Chest CT, axial plane, 140 kVp, kernel BONE. Slice 66/127 from the bottom of the scan; thickness 2.50 mm; image width 300 mm.
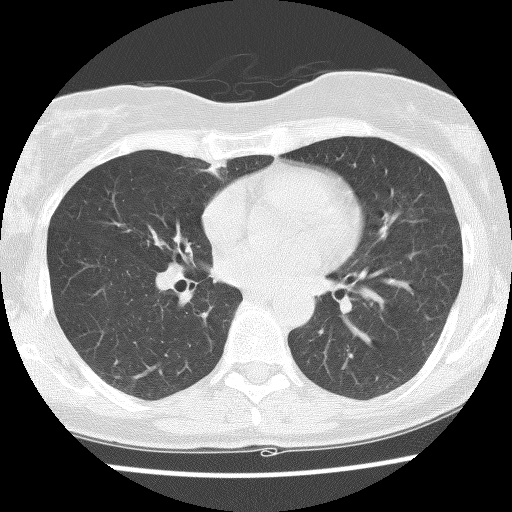
Pulmonary nodule at left=208, top=162, right=226, bottom=182 (box = that reader's outline on this slice), outlined by one of the four readers; longest diameter on this slice 13.2 mm. That reader's ratings, for the whole nodule: texture 3/5 (part-solid); margin 2/5; sphericity 2/5; calcification absent; internal structure soft tissue; subtlety 4/5; malignancy likelihood 2/5. Scale key (1–5): texture non-solid→solid, margin indistinct→circumscribed, sphericity linear→round, subtlety extremely subtle→obvious, malignancy likelihood highly unlikely→highly suspicious of cancer. Box edges are in pixels from the top-left corner of the image.